Axial chest CT slice 73 of 140 (counted from the lowest slice); tube voltage 120 kVp, convolution kernel STANDARD; slices 2.50 mm thick, image width 310 mm.
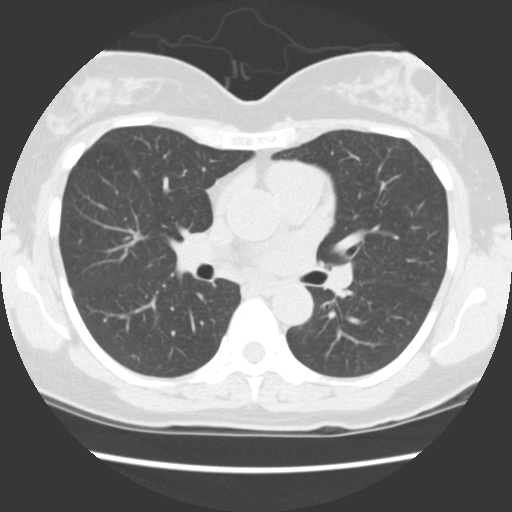
Pulmonary nodule at left=133, top=169, right=139, bottom=179 (box = the one reader's outline on this slice), outlined by two of the four readers, one of them on this slice; longest diameter on this slice 6.8 mm. Ratings across the readers, for the whole nodule: texture 5/5 (solid) from both readers; margin from 3/5 to 4/5 across the two readers; sphericity from 3/5 (ovoid) to 4/5 across the two readers; calcification absent from both readers; internal structure soft tissue, both readers agreeing; subtlety rated between 2 and 4 out of 5 by the two readers; malignancy likelihood from 3/5 to 4/5 across the two readers. Scale key (1–5): texture non-solid→solid, margin indistinct→circumscribed, sphericity linear→round, subtlety extremely subtle→obvious, malignancy likelihood highly unlikely→highly suspicious of cancer. Box edges are in pixels from the top-left corner of the image.